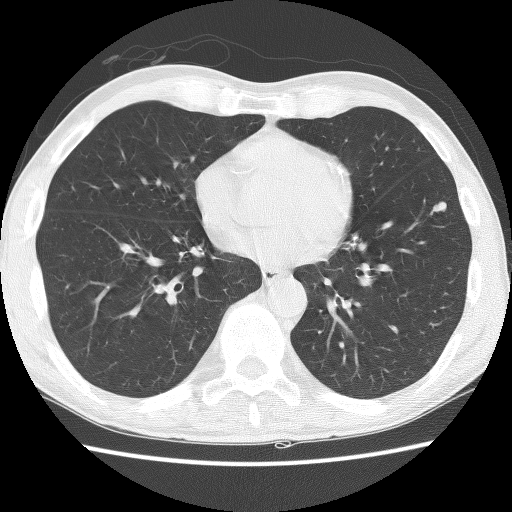
Chest CT, axial plane, 140 kVp, kernel BONE. Slice 50/136 from the bottom of the scan; thickness 2.50 mm; image width 331 mm.
Pulmonary nodule outlined by all four readers; box left=432, top=201, right=447, bottom=212 (the union of the readers' outlines on this slice); longest diameter on this slice 9.5 mm on average over the four outlines (8.4–10.1 mm). The readers' prevailing ratings and who disagreed, for the whole nodule: most readers (three of four) put texture at 5/5 (solid), others 4/5 (one); margin 5/5 (circumscribed) by three of four readers; the rest gave 4/5 (one); sphericity 3/5 (ovoid) by three of four readers; the rest gave 4/5 (one); calcification absent, all four readers agreeing; internal structure soft tissue from all four readers; subtlety split among the readers: 4/5 (two), 5/5 (two); most readers (three of four) put malignancy likelihood at 4/5, others 3/5 (one). Scale key (1–5): texture non-solid→solid, margin indistinct→circumscribed, sphericity linear→round, subtlety extremely subtle→obvious, malignancy likelihood highly unlikely→highly suspicious of cancer. Box edges are in pixels from the top-left corner of the image.